One axial slice (68 of 132, counting up from the lowest) of a chest CT acquired at 140 kVp with the BONE kernel; the image is 360 mm wide and the slice is 2.50 mm thick.
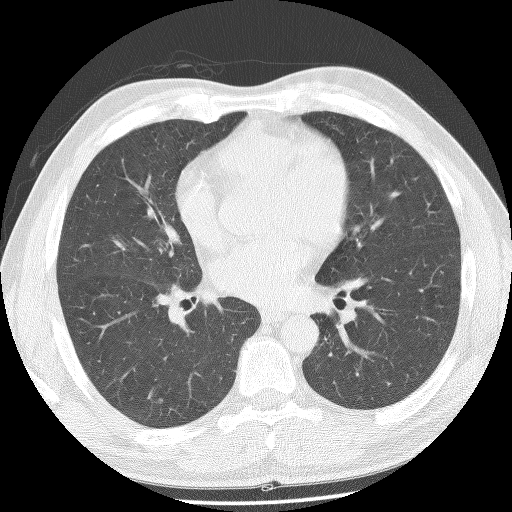
Pulmonary nodule, outlined by one of the four readers. Box on this slice left=158, top=399, right=162, bottom=403, that reader's outline on this slice; longest diameter on this slice 3.5 mm. Ratings by that reader, for the whole nodule: texture 5/5 (solid); margin 4/5; sphericity 4/5; calcification absent; internal structure soft tissue; subtlety 4/5; malignancy likelihood 3/5. Scale key (1–5): texture non-solid→solid, margin indistinct→circumscribed, sphericity linear→round, subtlety extremely subtle→obvious, malignancy likelihood highly unlikely→highly suspicious of cancer. Box edges are in pixels from the top-left corner of the image.